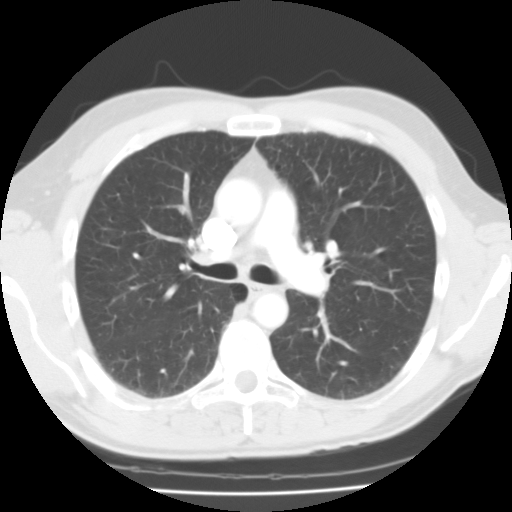
Chest CT, axial plane, 135 kVp, kernel FC01. Slice 65/102 from the bottom of the scan; thickness 3.00 mm; image width 331 mm.
Pulmonary nodule at left=178, top=206, right=185, bottom=214 (box = the union of the readers' outlines on this slice), outlined by two of the four readers; longest diameter on this slice 6.1 mm across the two outlines. Ratings across the readers, for the whole nodule: texture from 3/5 (part-solid) to 5/5 (solid) across the two readers; margin from 3/5 to 4/5 across the two readers; sphericity from 3/5 (ovoid) to 5/5 (round) across the two readers; calcification absent from both readers; internal structure soft tissue, both readers agreeing; subtlety from 1/5 to 3/5 across the two readers; malignancy likelihood 1–3/5 (the readers disagree). Scale key (1–5): texture non-solid→solid, margin indistinct→circumscribed, sphericity linear→round, subtlety extremely subtle→obvious, malignancy likelihood highly unlikely→highly suspicious of cancer. Box edges are in pixels from the top-left corner of the image.